Axial slice 531 of 672 of a chest CT (slice 1 is the lowest), reconstructed with the B30f kernel at 120 kVp; 0.60 mm slice thickness and 311 mm image width.
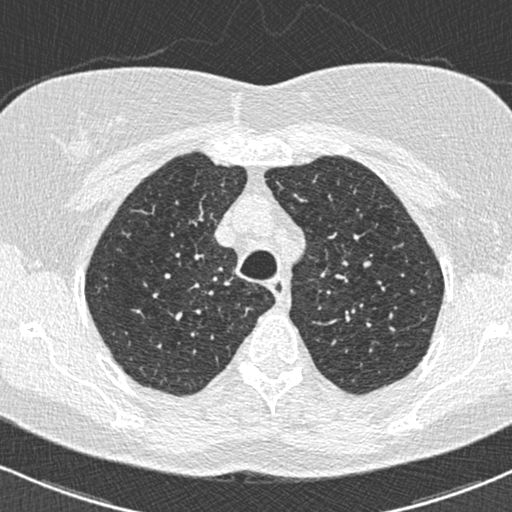
Pulmonary nodule at left=362, top=261, right=371, bottom=268 (box = the union of the readers' outlines on this slice), outlined by all four readers; longest diameter on this slice 5.5 mm on average over the four outlines (5.0–6.1 mm). Ratings, by the readers' most common answer with dissent counted, for the whole nodule: texture 5/5 (solid), all four readers agreeing; margin 5/5 (circumscribed) by three of four readers; the rest gave 4/5 (one); most readers (three of four) put sphericity at 5/5 (round), others 3/5 (ovoid) (one); calcification absent, all four readers agreeing; internal structure soft tissue from all four readers; subtlety 4/5 by two of four readers; the rest gave 1/5 (one), 5/5 (one); malignancy likelihood 3/5 by three of four readers; the rest gave 2/5 (one). Scale key (1–5): texture non-solid→solid, margin indistinct→circumscribed, sphericity linear→round, subtlety extremely subtle→obvious, malignancy likelihood highly unlikely→highly suspicious of cancer. Box edges are in pixels from the top-left corner of the image.